Axial slice 115 of 238 of a chest CT (slice 1 is the lowest), reconstructed with the STANDARD kernel at 120 kVp; 1.25 mm slice thickness and 340 mm image width.
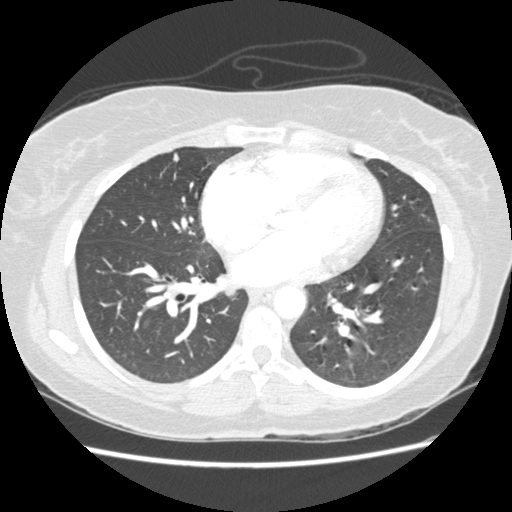
Pulmonary nodule at left=172, top=152, right=179, bottom=162 (box = the union of the readers' outlines on this slice), outlined by three of the four readers; longest diameter on this slice 6.3–6.5 mm across the three outlines. The readers' ratings, as ranges where they differ, for the whole nodule: texture 5/5 (solid), all three readers agreeing; margin 5/5 (circumscribed) from all three readers; sphericity from 3/5 (ovoid) to 4/5 across the three readers; calcification absent, all three readers agreeing; internal structure soft tissue, all three readers agreeing; subtlety from 3/5 to 4/5 across the three readers; malignancy likelihood 2/5 from all three readers. Scale key (1–5): texture non-solid→solid, margin indistinct→circumscribed, sphericity linear→round, subtlety extremely subtle→obvious, malignancy likelihood highly unlikely→highly suspicious of cancer. Box edges are in pixels from the top-left corner of the image.